Axial slice 140 of 535 of a chest CT (slice 1 is the lowest), reconstructed with the STANDARD kernel at 120 kVp; 1.25 mm slice thickness and 340 mm image width.
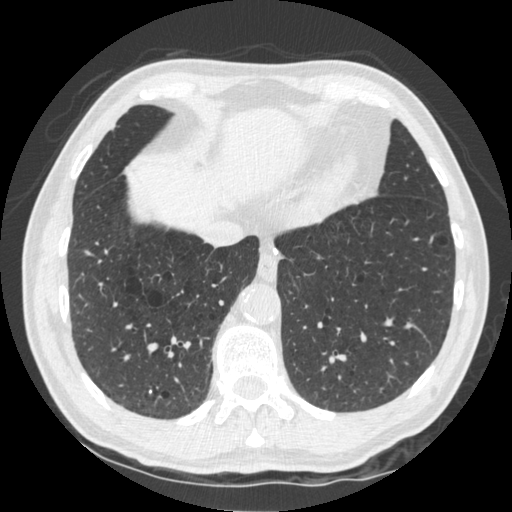
Pulmonary nodule, outlined by two of the four readers. Box on this slice left=148, top=389, right=153, bottom=394, the union of the readers' outlines on this slice; longest diameter on this slice 3.9 mm on average over the two outlines (3.9 mm). The readers' prevailing ratings and who disagreed, for the whole nodule: texture 5/5 (solid), both readers agreeing; margin 5/5 (circumscribed) from both readers; sphericity 5/5 (round), both readers agreeing; calcification solid calcification from both readers; internal structure soft tissue from both readers; subtlety split among the readers: 4/5 (one), 5/5 (one); malignancy likelihood 1/5 from both readers. Scale key (1–5): texture non-solid→solid, margin indistinct→circumscribed, sphericity linear→round, subtlety extremely subtle→obvious, malignancy likelihood highly unlikely→highly suspicious of cancer. Box edges are in pixels from the top-left corner of the image.